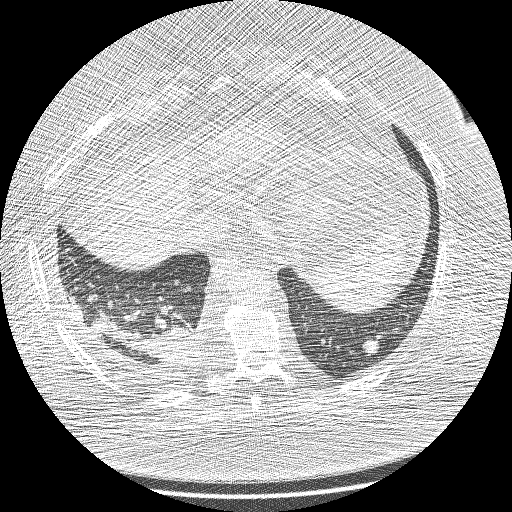
Axial chest CT slice 60 of 208 (counted from the lowest slice); tube voltage 120 kVp, convolution kernel BONE; slices 1.25 mm thick, image width 370 mm.
Pulmonary nodule at left=362, top=339, right=380, bottom=357 (box = the union of the readers' outlines on this slice), outlined by all four readers; longest diameter on this slice 13.4 mm on average over the four outlines (12.3–13.8 mm). The readers' prevailing ratings and who disagreed, for the whole nodule: texture 5/5 (solid) from all four readers; margin 4/5 from all four readers; sphericity 5/5 (round) by two of four readers; the rest gave 3/5 (ovoid) (one), 4/5 (one); calcification absent by three of four readers, central calcification (one); internal structure soft tissue, all four readers agreeing; subtlety 5/5 by two of four readers; the rest gave 3/5 (one), 4/5 (one); malignancy likelihood split among the readers: 1/5 (one), 3/5 (one), 4/5 (one), 5/5 (one). Scale key (1–5): texture non-solid→solid, margin indistinct→circumscribed, sphericity linear→round, subtlety extremely subtle→obvious, malignancy likelihood highly unlikely→highly suspicious of cancer. Box edges are in pixels from the top-left corner of the image.